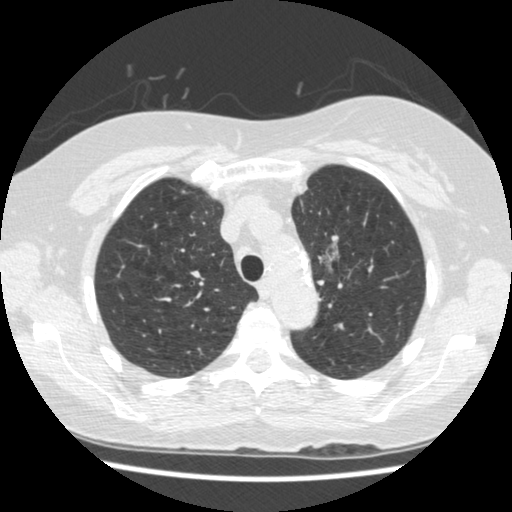
Axial chest CT slice 354 of 474 (counted from the lowest slice); tube voltage 120 kVp, convolution kernel STANDARD; slices 1.25 mm thick, image width 320 mm.
Pulmonary nodule at left=318, top=244, right=339, bottom=270 (box = that reader's outline on this slice), outlined by one of the four readers; longest diameter on this slice 17.0 mm. That reader's ratings, for the whole nodule: texture 1/5 (non-solid); margin 2/5; sphericity 3/5 (ovoid); calcification absent; internal structure soft tissue; subtlety 3/5; malignancy likelihood 2/5. Scale key (1–5): texture non-solid→solid, margin indistinct→circumscribed, sphericity linear→round, subtlety extremely subtle→obvious, malignancy likelihood highly unlikely→highly suspicious of cancer. Box edges are in pixels from the top-left corner of the image.